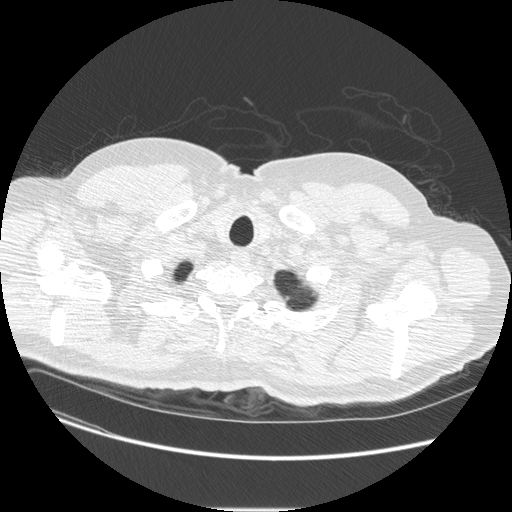
Slice 438/461 of a chest CT, counting up from the lowest; image width 400 mm, slice thickness 1.25 mm. Pulmonary nodule, outlined by one of the four readers. Box on this slice left=285, top=295, right=289, bottom=301, that reader's outline on this slice; longest diameter on this slice 5.2 mm. Ratings by that reader, for the whole nodule: texture 5/5 (solid); margin 4/5; sphericity 4/5; calcification absent; internal structure soft tissue; subtlety 5/5; malignancy likelihood 3/5. Scale key (1–5): texture non-solid→solid, margin indistinct→circumscribed, sphericity linear→round, subtlety extremely subtle→obvious, malignancy likelihood highly unlikely→highly suspicious of cancer. Box edges are in pixels from the top-left corner of the image.
Acquired at 120 kVp and reconstructed with the STANDARD kernel.